One axial slice (133 of 141, counting up from the lowest) of a chest CT acquired at 120 kVp with the STANDARD kernel; the image is 300 mm wide and the slice is 2.50 mm thick.
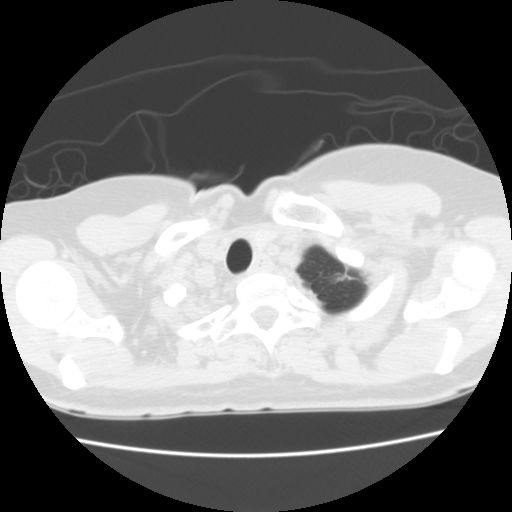
Pulmonary nodule at left=336, top=276, right=343, bottom=280 (box = the one reader's outline on this slice), outlined by all four readers, one of them on this slice; longest diameter on this slice 4.5 mm. Median ratings and the readers' spread, for the whole nodule: texture 4/5 at the median of four readers, spread 4/5 to 5/5 (solid); margin 3/5 at the median of four readers, spread 2/5 to 4/5; sphericity 3.5/5 at the median of four readers, spread 3/5 (ovoid) to 5/5 (round); calcification absent, all four readers agreeing; internal structure soft tissue from all four readers; subtlety 5/5 from all four readers; malignancy likelihood 4.5/5 at the median of four readers, spread 4–5. Scale key (1–5): texture non-solid→solid, margin indistinct→circumscribed, sphericity linear→round, subtlety extremely subtle→obvious, malignancy likelihood highly unlikely→highly suspicious of cancer. Box edges are in pixels from the top-left corner of the image.